Chest CT, axial plane, 120 kVp, kernel BONE. Slice 120/270 from the bottom of the scan; thickness 1.25 mm; image width 360 mm.
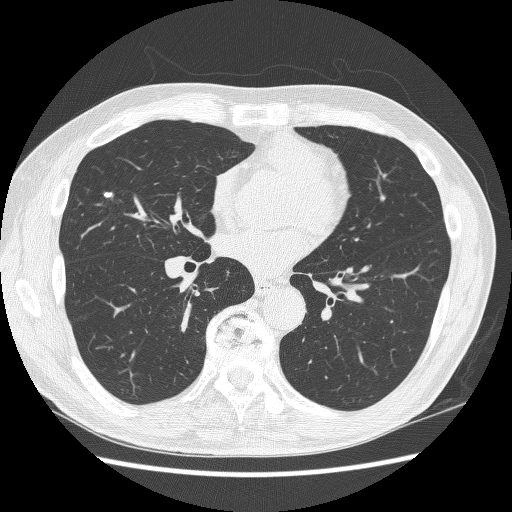
Pulmonary nodule, outlined by all four readers. Box on this slice left=102, top=191, right=114, bottom=199, the union of the readers' outlines on this slice; the four outlines give a longest diameter on this slice between 6.0 and 8.7 mm. Ratings across the readers, for the whole nodule: texture 5/5 (solid), all four readers agreeing; margin from 3/5 to 5/5 (circumscribed) across the four readers; sphericity from 2/5 to 3/5 (ovoid) across the four readers; calcification split among the readers: solid calcification (two), absent (two); internal structure soft tissue, all four readers agreeing; subtlety from 3/5 to 5/5 across the four readers; malignancy likelihood from 1/5 to 3/5 across the four readers. Scale key (1–5): texture non-solid→solid, margin indistinct→circumscribed, sphericity linear→round, subtlety extremely subtle→obvious, malignancy likelihood highly unlikely→highly suspicious of cancer. Box edges are in pixels from the top-left corner of the image.